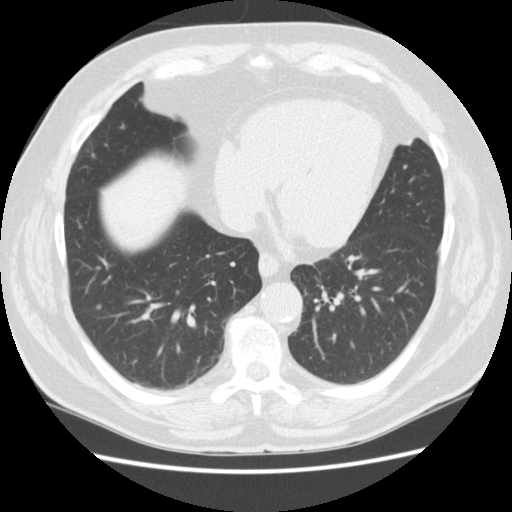
Axial slice 60 of 148 of a chest CT (slice 1 is the lowest), reconstructed with the STANDARD kernel at 120 kVp; 2.50 mm slice thickness and 360 mm image width.
Pulmonary nodule at left=95, top=304, right=102, bottom=311 (box = the union of the readers' outlines on this slice), outlined by all four readers; median longest diameter on this slice 5.1 mm (readers' outlines 3.8–5.7 mm). Median ratings and the readers' spread, for the whole nodule: median texture 5/5 (solid) (readers ranged 4/5 to 5/5 (solid)); median margin 5/5 (circumscribed) (readers ranged 4/5 to 5/5 (circumscribed)); median sphericity 4.5/5 (readers ranged 4/5 to 5/5 (round)); calcification absent from all four readers; internal structure soft tissue, all four readers agreeing; subtlety 3/5 at the median of four readers, spread 2–5; median malignancy likelihood 2/5 (readers ranged 2–3). Scale key (1–5): texture non-solid→solid, margin indistinct→circumscribed, sphericity linear→round, subtlety extremely subtle→obvious, malignancy likelihood highly unlikely→highly suspicious of cancer. Box edges are in pixels from the top-left corner of the image.